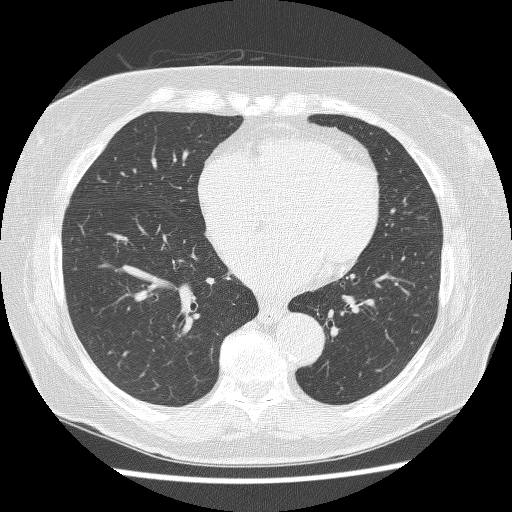
Slice 105/229 of a chest CT, counting up from the lowest; image width 335 mm, slice thickness 1.25 mm. The readers outlined no nodule of 3 mm or more on this slice.
Acquired at 120 kVp and reconstructed with the BONE kernel.